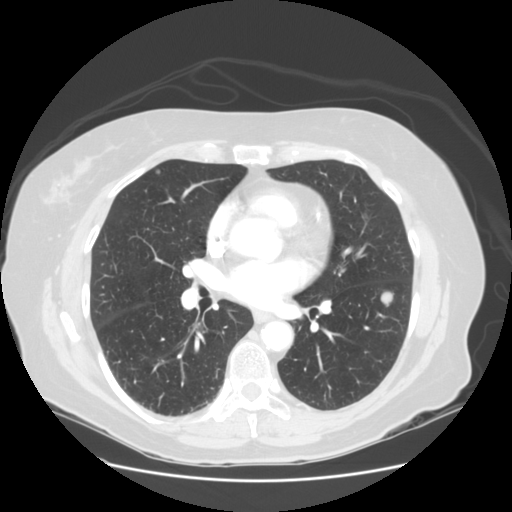
Chest CT, axial plane, 120 kVp, kernel STANDARD. Slice 66/128 from the bottom of the scan; thickness 2.50 mm; image width 380 mm.
Three pulmonary nodules are outlined on this slice; from the image's left to its right: (1) Pulmonary nodule at left=156, top=169, right=161, bottom=174 (box = the union of the readers' outlines on this slice), outlined by two of the four readers; longest diameter on this slice 3.7 mm on average over the two outlines (2.7–4.8 mm). Ratings, by the readers' most common answer with dissent counted, for the whole nodule: texture 5/5 (solid) from both readers; margin 5/5 (circumscribed), both readers agreeing; sphericity 5/5 (round), both readers agreeing; calcification absent from both readers; internal structure soft tissue, both readers agreeing; subtlety split among the readers: 3/5 (one), 4/5 (one); malignancy likelihood split among the readers: 2/5 (one), 3/5 (one). (2) Pulmonary nodule at left=364, top=214, right=368, bottom=219 (box = the one reader's outline on this slice), outlined by all four readers, one of them on this slice; longest diameter on this slice 4.3 mm. Ratings, by the readers' most common answer with dissent counted, for the whole nodule: most readers (three of four) put texture at 5/5 (solid), others 4/5 (one); margin 5/5 (circumscribed) by two of four readers; the rest gave 3/5 (one), 4/5 (one); sphericity 5/5 (round) by two of four readers; the rest gave 3/5 (ovoid) (one), 4/5 (one); calcification absent, all four readers agreeing; internal structure soft tissue from all four readers; subtlety 4/5 by three of four readers; the rest gave 3/5 (one); malignancy likelihood 3/5 by three of four readers; the rest gave 2/5 (one). (3) Pulmonary nodule at left=380, top=291, right=394, bottom=306 (box = the union of the readers' outlines on this slice), outlined by all four readers; median longest diameter on this slice 11.2 mm (readers' outlines 11.0–11.6 mm). Median ratings and the readers' spread, for the whole nodule: texture 5/5 (solid), all four readers agreeing; margin 5/5 (circumscribed) at the median of four readers, spread 4/5 to 5/5 (circumscribed); sphericity 5/5 (round) at the median of four readers, spread 4/5 to 5/5 (round); calcification absent, all four readers agreeing; internal structure soft tissue, all four readers agreeing; median subtlety 4.5/5 (readers ranged 3–5); malignancy likelihood 3.5/5 at the median of four readers, spread 2–5. Scale key (1–5): texture non-solid→solid, margin indistinct→circumscribed, sphericity linear→round, subtlety extremely subtle→obvious, malignancy likelihood highly unlikely→highly suspicious of cancer. Box edges are in pixels from the top-left corner of the image.